Axial chest CT slice 52 of 376 (counted from the lowest slice); tube voltage 120 kVp, convolution kernel B30f; slices 0.75 mm thick, image width 236 mm.
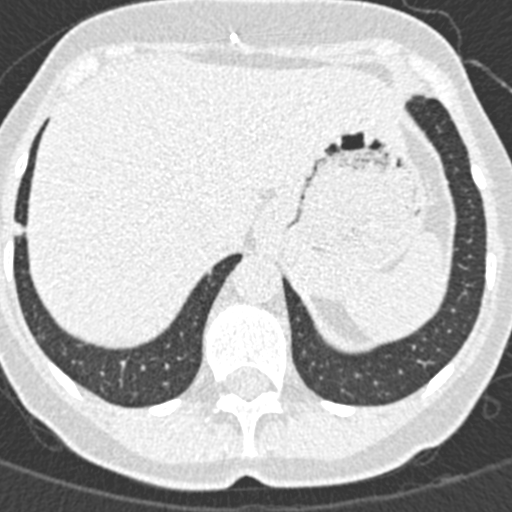
Pulmonary nodule, outlined by all four readers. Box on this slice left=13, top=222, right=25, bottom=236, the union of the readers' outlines on this slice; median longest diameter on this slice 6.9 mm (readers' outlines 6.6–7.3 mm). Ratings, median across the readers with their spread, for the whole nodule: texture 5/5 (solid) at the median of four readers, spread 4/5 to 5/5 (solid); margin 4.5/5 at the median of four readers, spread 4/5 to 5/5 (circumscribed); median sphericity 3.5/5 (readers ranged 3/5 (ovoid) to 4/5); calcification absent from all four readers; internal structure soft tissue from all four readers; subtlety 5/5 at the median of four readers, spread 3–5; median malignancy likelihood 3/5 (readers ranged 2–4). Scale key (1–5): texture non-solid→solid, margin indistinct→circumscribed, sphericity linear→round, subtlety extremely subtle→obvious, malignancy likelihood highly unlikely→highly suspicious of cancer. Box edges are in pixels from the top-left corner of the image.